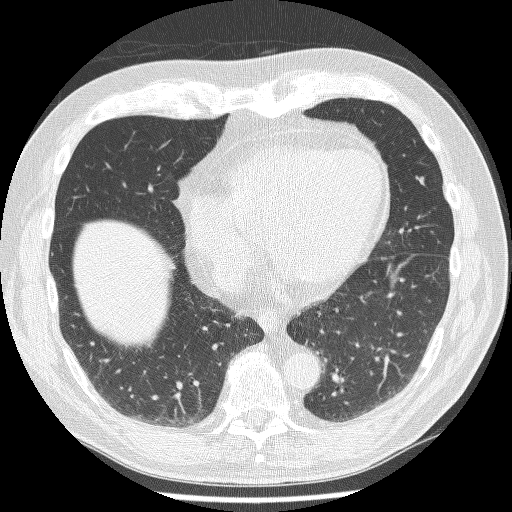
Chest CT, axial plane, 120 kVp, kernel BONE. Slice 91/244 from the bottom of the scan; thickness 1.25 mm; image width 345 mm.
Pulmonary nodule outlined by all four readers; box left=417, top=176, right=424, bottom=184 (the union of the readers' outlines on this slice); longest diameter on this slice 5.3 mm on average over the four outlines (3.8–6.2 mm). Ratings, by the readers' most common answer with dissent counted, for the whole nodule: most readers (three of four) put texture at 5/5 (solid), others 4/5 (one); margin 5/5 (circumscribed) by two of four readers; the rest gave 2/5 (one), 4/5 (one); sphericity 3/5 (ovoid) by two of four readers; the rest gave 2/5 (one), 4/5 (one); calcification absent from all four readers; internal structure soft tissue, all four readers agreeing; subtlety 4/5 by two of four readers; the rest gave 3/5 (one), 5/5 (one); malignancy likelihood 3/5 by three of four readers; the rest gave 2/5 (one). Scale key (1–5): texture non-solid→solid, margin indistinct→circumscribed, sphericity linear→round, subtlety extremely subtle→obvious, malignancy likelihood highly unlikely→highly suspicious of cancer. Box edges are in pixels from the top-left corner of the image.